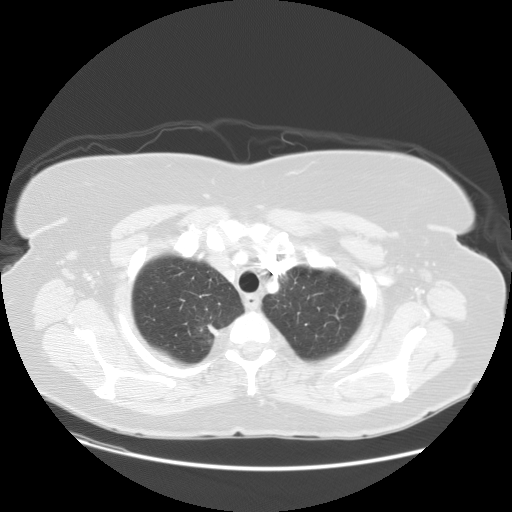
This is axial slice 113 of 133 (slice 1 is the lowest) of a chest CT; the image is 400 mm wide and the slice is 2.50 mm thick. Pulmonary nodule, outlined by all four readers. Box on this slice left=207, top=323, right=219, bottom=336, the union of the readers' outlines on this slice; median longest diameter on this slice 9.7 mm (readers' outlines 6.4–11.3 mm). Ratings, median across the readers with their spread, for the whole nodule: median texture 4.5/5 (readers ranged 3/5 (part-solid) to 5/5 (solid)); median margin 3/5 (readers ranged 1/5 (indistinct) to 3/5); median sphericity 3/5 (ovoid) (readers ranged 2/5 to 4/5); calcification absent from all four readers; internal structure soft tissue, all four readers agreeing; subtlety 5/5, all four readers agreeing; malignancy likelihood 5/5 at the median of four readers, spread 3–5. Scale key (1–5): texture non-solid→solid, margin indistinct→circumscribed, sphericity linear→round, subtlety extremely subtle→obvious, malignancy likelihood highly unlikely→highly suspicious of cancer. Box edges are in pixels from the top-left corner of the image.
Scan settings: 120 kVp, STANDARD reconstruction kernel.